Axial chest CT slice 291 of 477 (counted from the lowest slice); tube voltage 120 kVp, convolution kernel STANDARD; slices 1.25 mm thick, image width 320 mm.
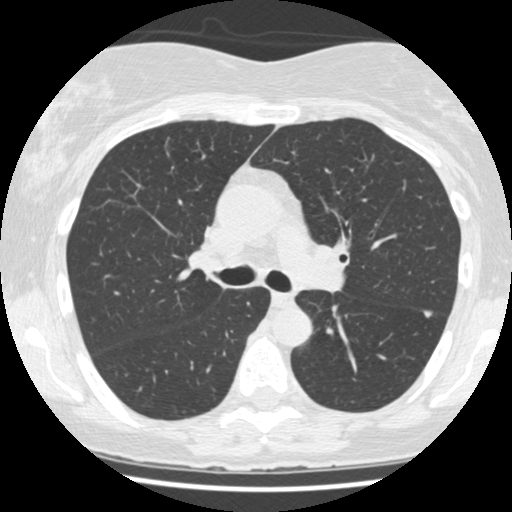
Pulmonary nodule, outlined by three of the four readers. Box on this slice left=423, top=310, right=433, bottom=319, the union of the readers' outlines on this slice; median longest diameter on this slice 6.5 mm (readers' outlines 4.9–6.8 mm). Median ratings and the readers' spread, for the whole nodule: texture 5/5 (solid), all three readers agreeing; margin 5/5 (circumscribed) from all three readers; median sphericity 4/5 (readers ranged 4/5 to 5/5 (round)); calcification absent from all three readers; internal structure soft tissue from all three readers; median subtlety 5/5 (readers ranged 3–5); median malignancy likelihood 2/5 (readers ranged 1–3). Scale key (1–5): texture non-solid→solid, margin indistinct→circumscribed, sphericity linear→round, subtlety extremely subtle→obvious, malignancy likelihood highly unlikely→highly suspicious of cancer. Box edges are in pixels from the top-left corner of the image.